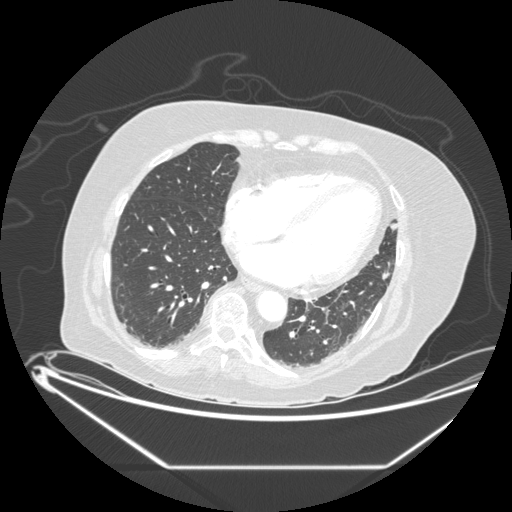
Axial chest CT slice 60 of 197 (counted from the lowest slice); tube voltage 120 kVp, convolution kernel STANDARD; slices 1.25 mm thick, image width 440 mm.
Pulmonary nodule outlined by three of the four readers; box left=390, top=223, right=397, bottom=231 (the union of the readers' outlines on this slice); longest diameter on this slice 7.4–8.1 mm across the three outlines. Ratings across the readers, for the whole nodule: texture 5/5 (solid) from all three readers; margin from 4/5 to 5/5 (circumscribed) across the three readers; sphericity from 4/5 to 5/5 (round) across the three readers; calcification absent, all three readers agreeing; internal structure soft tissue from all three readers; subtlety from 3/5 to 4/5 across the three readers; malignancy likelihood from 2/5 to 3/5 across the three readers. Scale key (1–5): texture non-solid→solid, margin indistinct→circumscribed, sphericity linear→round, subtlety extremely subtle→obvious, malignancy likelihood highly unlikely→highly suspicious of cancer. Box edges are in pixels from the top-left corner of the image.